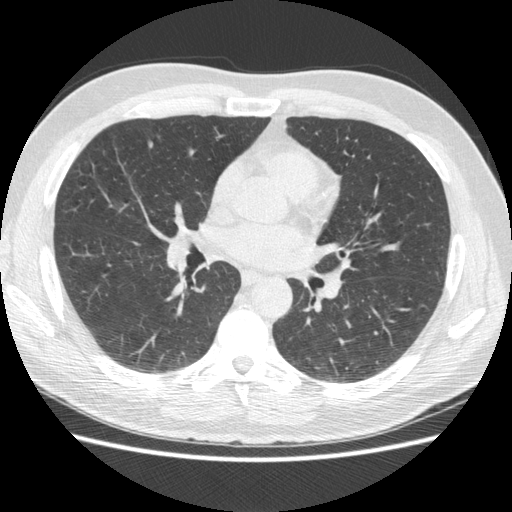
One axial slice (262 of 477, counting up from the lowest) of a chest CT acquired at 120 kVp with the STANDARD kernel; the image is 360 mm wide and the slice is 1.25 mm thick.
Pulmonary nodule at left=146, top=139, right=154, bottom=149 (box = the union of the readers' outlines on this slice), outlined by three of the four readers; longest diameter on this slice 5.4–7.9 mm across the three outlines. The readers' ratings, as ranges where they differ, for the whole nodule: texture 5/5 (solid), all three readers agreeing; margin from 4/5 to 5/5 (circumscribed) across the three readers; sphericity from 2/5 to 5/5 (round) across the three readers; calcification absent from all three readers; internal structure soft tissue, all three readers agreeing; subtlety from 3/5 to 5/5 across the three readers; malignancy likelihood from 2/5 to 3/5 across the three readers. Scale key (1–5): texture non-solid→solid, margin indistinct→circumscribed, sphericity linear→round, subtlety extremely subtle→obvious, malignancy likelihood highly unlikely→highly suspicious of cancer. Box edges are in pixels from the top-left corner of the image.